Axial chest CT slice 93 of 133 (counted from the lowest slice); tube voltage 120 kVp, convolution kernel STANDARD; slices 2.50 mm thick, image width 360 mm.
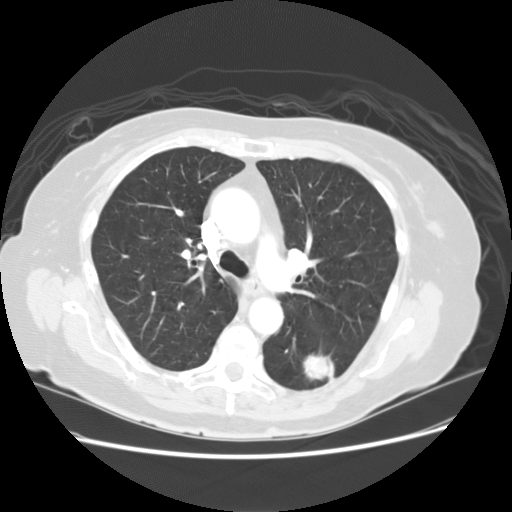
Pulmonary nodule outlined by all four readers; box left=302, top=352, right=335, bottom=382 (the union of the readers' outlines on this slice); median longest diameter on this slice 23.7 mm (readers' outlines 23.0–25.9 mm). Median ratings and the readers' spread, for the whole nodule: texture 5/5 (solid) at the median of four readers, spread 4/5 to 5/5 (solid); median margin 3.5/5 (readers ranged 2/5 to 4/5); median sphericity 3.5/5 (readers ranged 3/5 (ovoid) to 5/5 (round)); calcification absent, all four readers agreeing; internal structure soft tissue from all four readers; subtlety 5/5, all four readers agreeing; median malignancy likelihood 5/5 (readers ranged 4–5). Scale key (1–5): texture non-solid→solid, margin indistinct→circumscribed, sphericity linear→round, subtlety extremely subtle→obvious, malignancy likelihood highly unlikely→highly suspicious of cancer. Box edges are in pixels from the top-left corner of the image.